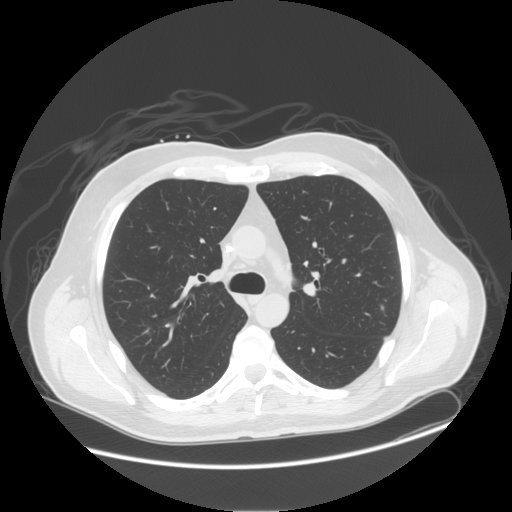
One axial slice (96 of 143, counting up from the lowest) of a chest CT acquired at 120 kVp with the STANDARD kernel; the image is 440 mm wide and the slice is 2.50 mm thick.
Pulmonary nodule at left=379, top=303, right=385, bottom=313 (box = the union of the readers' outlines on this slice), outlined by two of the four readers; the two outlines give a longest diameter on this slice between 8.5 and 9.6 mm. Ratings across the readers, for the whole nodule: texture 1/5 (non-solid), both readers agreeing; margin 2/5, both readers agreeing; sphericity from 3/5 (ovoid) to 5/5 (round) across the two readers; calcification absent, both readers agreeing; internal structure soft tissue from both readers; subtlety from 1/5 to 2/5 across the two readers; malignancy likelihood from 2/5 to 3/5 across the two readers. Scale key (1–5): texture non-solid→solid, margin indistinct→circumscribed, sphericity linear→round, subtlety extremely subtle→obvious, malignancy likelihood highly unlikely→highly suspicious of cancer. Box edges are in pixels from the top-left corner of the image.